One axial slice (168 of 280, counting up from the lowest) of a chest CT acquired at 120 kVp with the B kernel; the image is 346 mm wide and the slice is 2.00 mm thick.
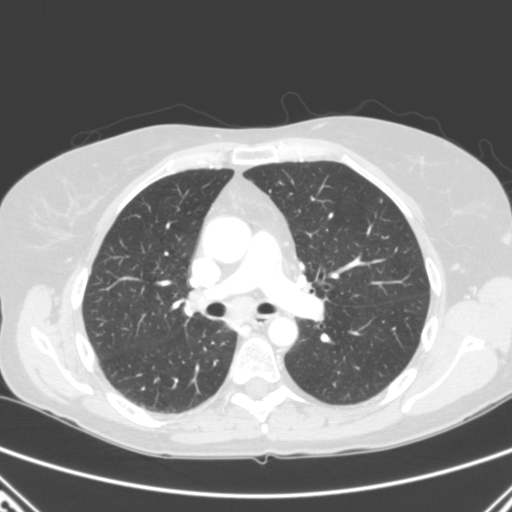
Pulmonary nodule at left=379, top=199, right=383, bottom=204 (box = that reader's outline on this slice), outlined by one of the four readers; longest diameter on this slice 3.9 mm. That reader's ratings, for the whole nodule: texture 5/5 (solid); margin 5/5 (circumscribed); sphericity 4/5; calcification absent; internal structure soft tissue; subtlety 4/5; malignancy likelihood 3/5. Scale key (1–5): texture non-solid→solid, margin indistinct→circumscribed, sphericity linear→round, subtlety extremely subtle→obvious, malignancy likelihood highly unlikely→highly suspicious of cancer. Box edges are in pixels from the top-left corner of the image.